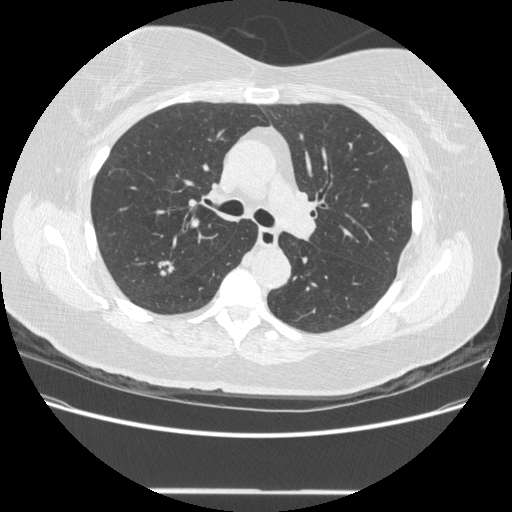
Axial chest CT slice 300 of 481 (counted from the lowest slice); 1.25 mm thick, image width 380 mm. Pulmonary nodule, outlined by three of the four readers. Box on this slice left=156, top=259, right=174, bottom=276, the union of the readers' outlines on this slice; the three outlines give a longest diameter on this slice between 12.6 and 14.6 mm. The readers' ratings, as ranges where they differ, for the whole nodule: texture 4/5, all three readers agreeing; margin from 3/5 to 4/5 across the three readers; sphericity from 3/5 (ovoid) to 4/5 across the three readers; calcification absent, all three readers agreeing; internal structure soft tissue from all three readers; subtlety from 4/5 to 5/5 across the three readers; malignancy likelihood from 4/5 to 5/5 across the three readers. Scale key (1–5): texture non-solid→solid, margin indistinct→circumscribed, sphericity linear→round, subtlety extremely subtle→obvious, malignancy likelihood highly unlikely→highly suspicious of cancer. Box edges are in pixels from the top-left corner of the image.
Acquired at 120 kVp and reconstructed with the STANDARD kernel.